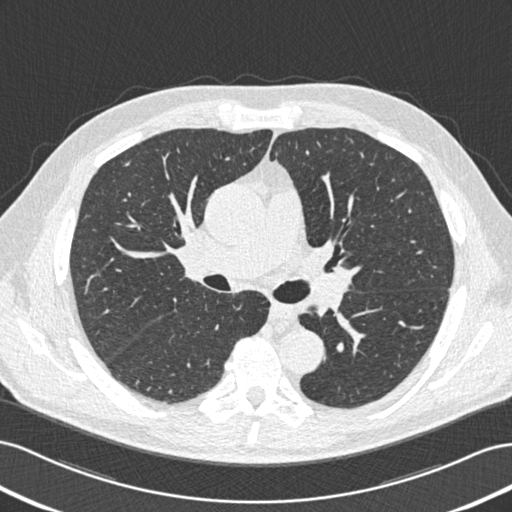
Axial chest CT slice 308 of 506 (counted from the lowest slice); 0.75 mm thick, image width 358 mm. Pulmonary nodule at left=124, top=161, right=130, bottom=166 (box = the union of the readers' outlines on this slice), outlined by all four readers, two of them on this slice; longest diameter on this slice 4.5 mm on average over the two outlines (4.5 mm). Ratings, by the readers' most common answer with dissent counted, for the whole nodule: texture 5/5 (solid) from all four readers; margin 4/5 by two of four readers; the rest gave 2/5 (one), 5/5 (circumscribed) (one); sphericity 3/5 (ovoid) by two of four readers; the rest gave 4/5 (one), 5/5 (round) (one); calcification absent from all four readers; internal structure soft tissue from all four readers; subtlety split among the readers: 3/5 (two), 4/5 (two); malignancy likelihood 3/5 by two of four readers; the rest gave 1/5 (one), 2/5 (one). Scale key (1–5): texture non-solid→solid, margin indistinct→circumscribed, sphericity linear→round, subtlety extremely subtle→obvious, malignancy likelihood highly unlikely→highly suspicious of cancer. Box edges are in pixels from the top-left corner of the image.
Scan settings: 120 kVp, B30f reconstruction kernel.